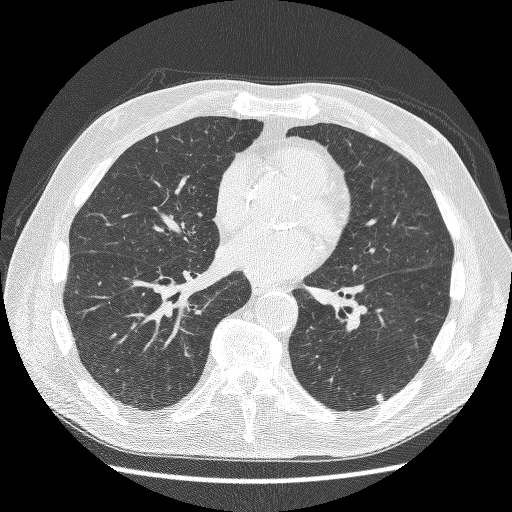
Axial chest CT slice 107 of 241 (counted from the lowest slice); 1.25 mm thick, image width 360 mm. Pulmonary nodule at left=376, top=394, right=384, bottom=405 (box = the union of the readers' outlines on this slice), outlined by all four readers; median longest diameter on this slice 7.2 mm (readers' outlines 6.7–8.2 mm). Median ratings and the readers' spread, for the whole nodule: texture 5/5 (solid) from all four readers; median margin 5/5 (circumscribed) (readers ranged 4/5 to 5/5 (circumscribed)); sphericity 4/5 at the median of four readers, spread 3/5 (ovoid) to 5/5 (round); calcification: absent (three), solid calcification (one); internal structure soft tissue, all four readers agreeing; median subtlety 4/5 (readers ranged 4–5); median malignancy likelihood 3/5 (readers ranged 1–4). Scale key (1–5): texture non-solid→solid, margin indistinct→circumscribed, sphericity linear→round, subtlety extremely subtle→obvious, malignancy likelihood highly unlikely→highly suspicious of cancer. Box edges are in pixels from the top-left corner of the image.
Acquired at 120 kVp and reconstructed with the BONE kernel.